Chest CT, axial plane, 120 kVp, kernel STANDARD. Slice 79/140 from the bottom of the scan; thickness 2.50 mm; image width 420 mm.
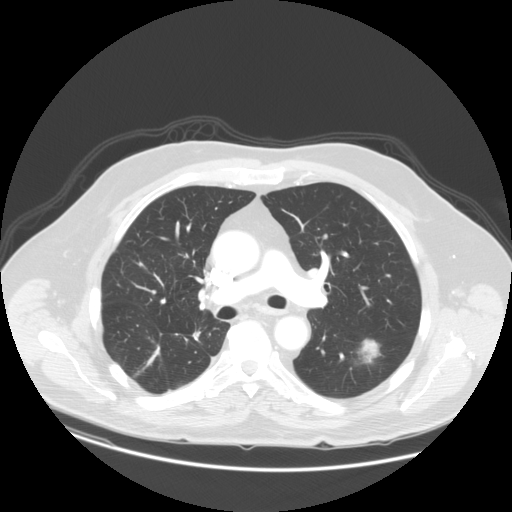
Pulmonary nodule at left=353, top=337, right=388, bottom=368 (box = the union of the readers' outlines on this slice), outlined by all four readers; the four outlines give a longest diameter on this slice between 20.1 and 31.4 mm. The readers' ratings, as ranges where they differ, for the whole nodule: texture from 3/5 (part-solid) to 5/5 (solid) across the four readers; margin from 3/5 to 4/5 across the four readers; sphericity from 3/5 (ovoid) to 5/5 (round) across the four readers; calcification absent, all four readers agreeing; internal structure soft tissue from all four readers; subtlety 5/5 from all four readers; malignancy likelihood 3–5/5 (the readers disagree). Scale key (1–5): texture non-solid→solid, margin indistinct→circumscribed, sphericity linear→round, subtlety extremely subtle→obvious, malignancy likelihood highly unlikely→highly suspicious of cancer. Box edges are in pixels from the top-left corner of the image.